Axial chest CT slice 37 of 150 (counted from the lowest slice); tube voltage 120 kVp, convolution kernel STANDARD; slices 2.50 mm thick, image width 420 mm.
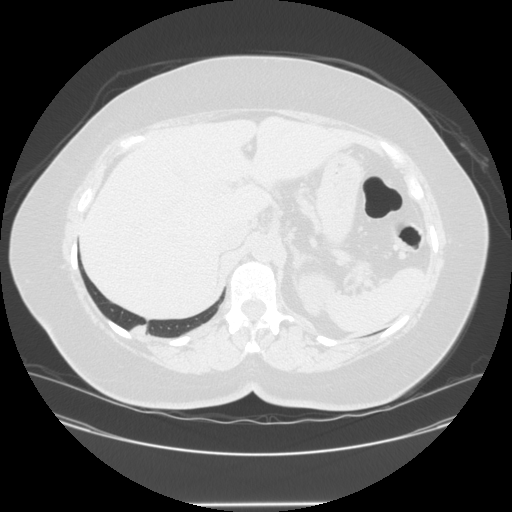
Pulmonary nodule outlined by three of the four readers, two of them on this slice; box left=132, top=321, right=143, bottom=330 (the union of the readers' outlines on this slice); the two outlines give a longest diameter on this slice between 8.1 and 10.3 mm. Ratings across the readers, for the whole nodule: texture 5/5 (solid), all three readers agreeing; margin from 2/5 to 4/5 across the three readers; sphericity from 3/5 (ovoid) to 5/5 (round) across the three readers; calcification absent from all three readers; internal structure soft tissue from all three readers; subtlety 5/5 from all three readers; malignancy likelihood 5/5 from all three readers. Scale key (1–5): texture non-solid→solid, margin indistinct→circumscribed, sphericity linear→round, subtlety extremely subtle→obvious, malignancy likelihood highly unlikely→highly suspicious of cancer. Box edges are in pixels from the top-left corner of the image.